Axial slice 192 of 258 of a chest CT (slice 1 is the lowest), reconstructed with the STANDARD kernel at 120 kVp; 1.25 mm slice thickness and 440 mm image width.
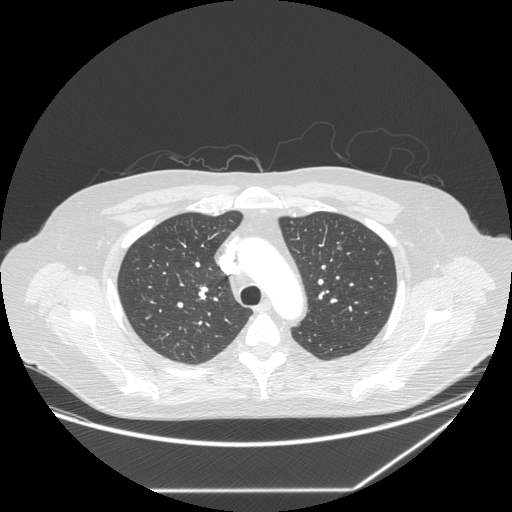
Pulmonary nodule, outlined by one of the four readers. Box on this slice left=337, top=245, right=342, bottom=250, that reader's outline on this slice; longest diameter on this slice 5.5 mm. That reader's ratings, for the whole nodule: texture 5/5 (solid); margin 5/5 (circumscribed); sphericity 5/5 (round); calcification absent; internal structure soft tissue; subtlety 3/5; malignancy likelihood 2/5. Scale key (1–5): texture non-solid→solid, margin indistinct→circumscribed, sphericity linear→round, subtlety extremely subtle→obvious, malignancy likelihood highly unlikely→highly suspicious of cancer. Box edges are in pixels from the top-left corner of the image.